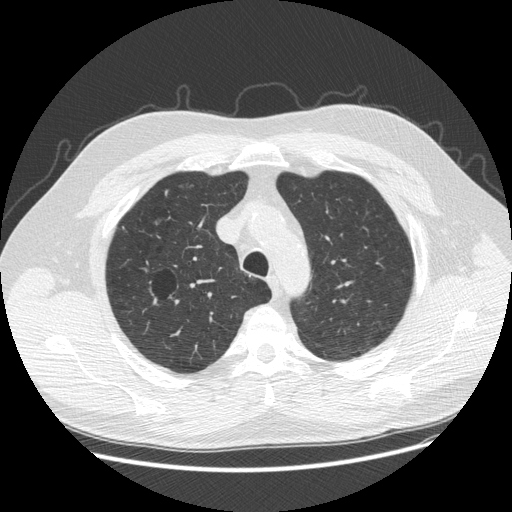
This is axial slice 379 of 481 (slice 1 is the lowest) of a chest CT; the image is 380 mm wide and the slice is 1.25 mm thick. Pulmonary nodule at left=164, top=189, right=169, bottom=197 (box = the union of the readers' outlines on this slice), outlined by two of the four readers; the two outlines give a longest diameter on this slice between 6.0 and 6.3 mm. Ratings across the readers, for the whole nodule: texture from 3/5 (part-solid) to 4/5 across the two readers; margin from 2/5 to 4/5 across the two readers; sphericity from 2/5 to 3/5 (ovoid) across the two readers; calcification absent from both readers; internal structure soft tissue, both readers agreeing; subtlety from 1/5 to 3/5 across the two readers; malignancy likelihood rated between 2 and 4 out of 5 by the two readers. Scale key (1–5): texture non-solid→solid, margin indistinct→circumscribed, sphericity linear→round, subtlety extremely subtle→obvious, malignancy likelihood highly unlikely→highly suspicious of cancer. Box edges are in pixels from the top-left corner of the image.
Tube voltage 120 kVp; convolution kernel STANDARD.